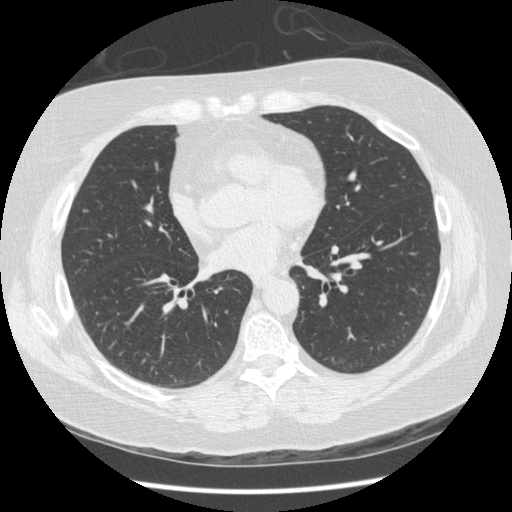
Axial chest CT slice 186 of 436 (counted from the lowest slice); 1.25 mm thick, image width 360 mm. Pulmonary nodule outlined by one of the four readers; box left=82, top=209, right=89, bottom=213 (that reader's outline on this slice); longest diameter on this slice 5.4 mm. Ratings by that reader, for the whole nodule: texture 5/5 (solid); margin 5/5 (circumscribed); sphericity 4/5; calcification absent; internal structure soft tissue; subtlety 5/5; malignancy likelihood 3/5. Scale key (1–5): texture non-solid→solid, margin indistinct→circumscribed, sphericity linear→round, subtlety extremely subtle→obvious, malignancy likelihood highly unlikely→highly suspicious of cancer. Box edges are in pixels from the top-left corner of the image.
Acquired at 120 kVp and reconstructed with the STANDARD kernel.